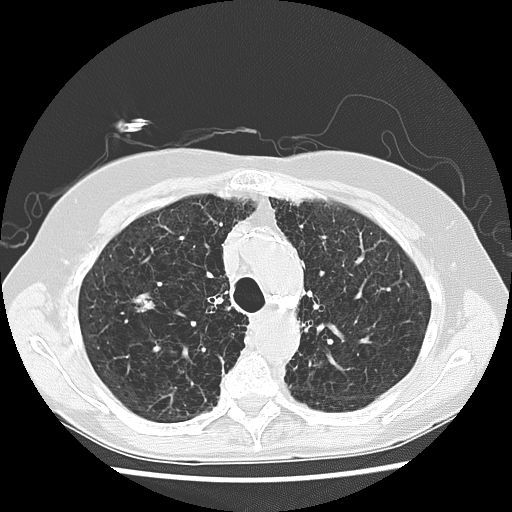
Axial slice 102 of 133 of a chest CT (slice 1 is the lowest), reconstructed with the LUNG kernel at 120 kVp; 2.50 mm slice thickness and 320 mm image width.
Pulmonary nodule, outlined by all four readers. Box on this slice left=141, top=294, right=155, bottom=309, the union of the readers' outlines on this slice; median longest diameter on this slice 9.3 mm (readers' outlines 7.6–9.9 mm). Median ratings and the readers' spread, for the whole nodule: texture 5/5 (solid) from all four readers; margin 3.5/5 at the median of four readers, spread 1/5 (indistinct) to 4/5; sphericity 2/5 at the median of four readers, spread 2/5 to 3/5 (ovoid); calcification absent from all four readers; internal structure soft tissue, all four readers agreeing; subtlety 4.5/5 at the median of four readers, spread 3–5; median malignancy likelihood 4.5/5 (readers ranged 3–5). Scale key (1–5): texture non-solid→solid, margin indistinct→circumscribed, sphericity linear→round, subtlety extremely subtle→obvious, malignancy likelihood highly unlikely→highly suspicious of cancer. Box edges are in pixels from the top-left corner of the image.